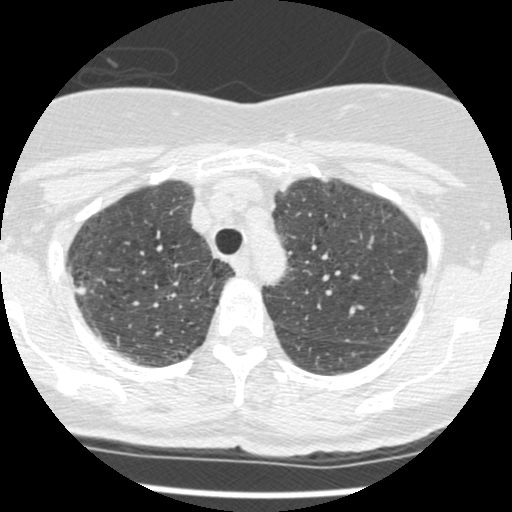
Slice 384/465 of a chest CT, counting up from the lowest; image width 300 mm, slice thickness 1.25 mm. Pulmonary nodule at left=75, top=286, right=86, bottom=295 (box = that reader's outline on this slice), outlined by one of the four readers; longest diameter on this slice 7.3 mm. Ratings by that reader, for the whole nodule: texture 5/5 (solid); margin 4/5; sphericity 4/5; calcification absent; internal structure soft tissue; subtlety 3/5; malignancy likelihood 2/5. Scale key (1–5): texture non-solid→solid, margin indistinct→circumscribed, sphericity linear→round, subtlety extremely subtle→obvious, malignancy likelihood highly unlikely→highly suspicious of cancer. Box edges are in pixels from the top-left corner of the image.
Scan settings: 120 kVp, STANDARD reconstruction kernel.